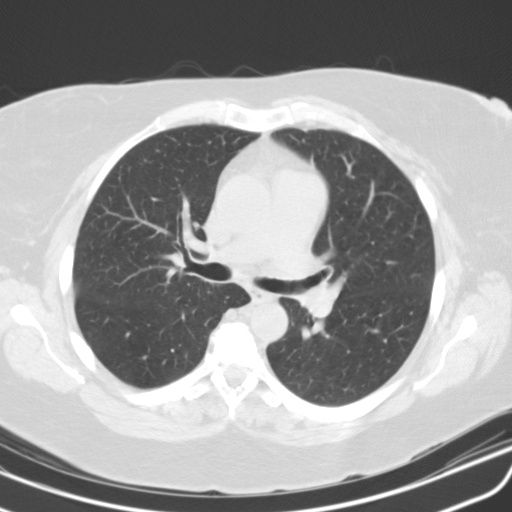
One axial slice (77 of 115, counting up from the lowest) of a chest CT acquired at 130 kVp with the B31s kernel; the image is 334 mm wide and the slice is 3.00 mm thick.
The readers outlined no nodule of 3 mm or more on this slice.